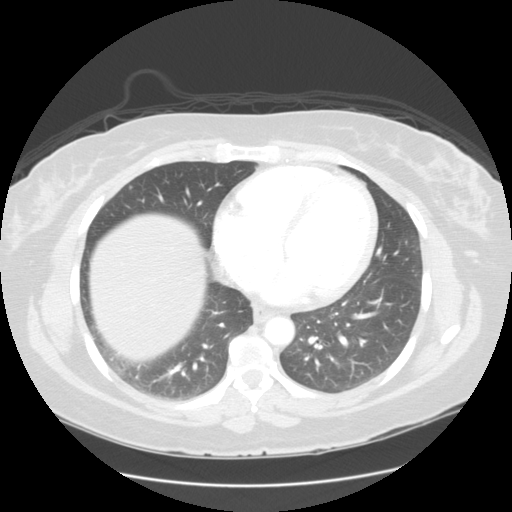
Axial slice 71 of 133 of a chest CT (slice 1 is the lowest), reconstructed with the STANDARD kernel at 120 kVp; 2.50 mm slice thickness and 380 mm image width.
Pulmonary nodule at left=129, top=186, right=132, bottom=189 (box = the union of the readers' outlines on this slice), outlined by two of the four readers; longest diameter on this slice 2.7 mm on average over the two outlines (2.7 mm). The readers' prevailing ratings and who disagreed, for the whole nodule: texture 5/5 (solid), both readers agreeing; margin split among the readers: 4/5 (one), 5/5 (circumscribed) (one); sphericity split among the readers: 2/5 (one), 4/5 (one); calcification absent, both readers agreeing; internal structure soft tissue, both readers agreeing; subtlety 2/5, both readers agreeing; malignancy likelihood split among the readers: 2/5 (one), 3/5 (one). Scale key (1–5): texture non-solid→solid, margin indistinct→circumscribed, sphericity linear→round, subtlety extremely subtle→obvious, malignancy likelihood highly unlikely→highly suspicious of cancer. Box edges are in pixels from the top-left corner of the image.